Chest CT, axial plane, 120 kVp, kernel B30f. Slice 134/172 from the bottom of the scan; thickness 2.00 mm; image width 340 mm.
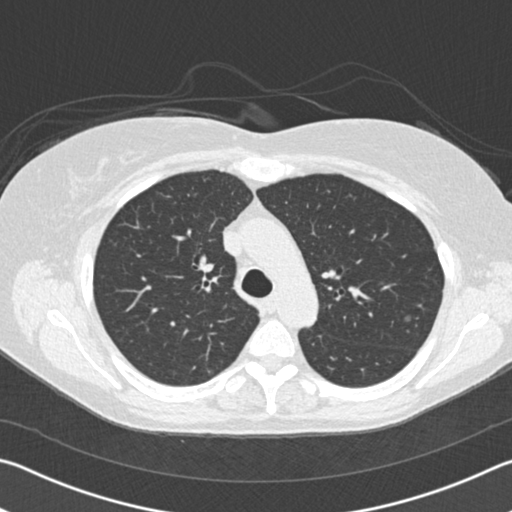
Pulmonary nodule outlined by three of the four readers; box left=403, top=315, right=411, bottom=322 (the union of the readers' outlines on this slice); longest diameter on this slice 6.0 mm on average over the three outlines (5.7–6.1 mm). The readers' prevailing ratings and who disagreed, for the whole nodule: most readers (two of three) put texture at 1/5 (non-solid), others 4/5 (one); most readers (two of three) put margin at 2/5, others 4/5 (one); sphericity 5/5 (round) by two of three readers; the rest gave 3/5 (ovoid) (one); calcification absent from all three readers; internal structure soft tissue from all three readers; subtlety 2/5 by two of three readers; the rest gave 3/5 (one); malignancy likelihood 3/5 from all three readers. Scale key (1–5): texture non-solid→solid, margin indistinct→circumscribed, sphericity linear→round, subtlety extremely subtle→obvious, malignancy likelihood highly unlikely→highly suspicious of cancer. Box edges are in pixels from the top-left corner of the image.